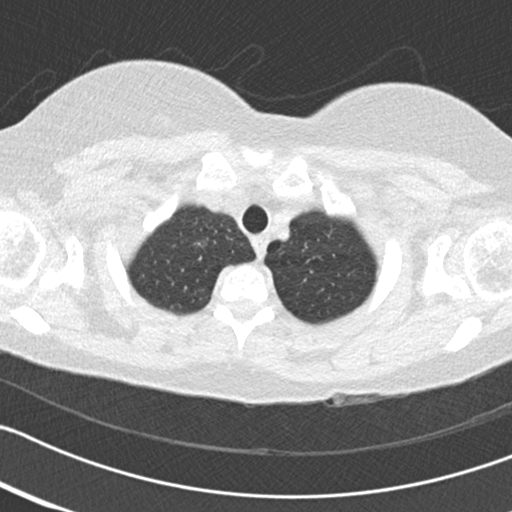
One axial slice (142 of 161, counting up from the lowest) of a chest CT acquired at 120 kVp with the B30f kernel; the image is 300 mm wide and the slice is 2.00 mm thick.
Pulmonary nodule outlined by one of the four readers; box left=197, top=241, right=207, bottom=248 (that reader's outline on this slice); longest diameter on this slice 6.3 mm. Ratings by that reader, for the whole nodule: texture 1/5 (non-solid); margin 1/5 (indistinct); sphericity 4/5; calcification absent; internal structure soft tissue; subtlety 2/5; malignancy likelihood 4/5. Scale key (1–5): texture non-solid→solid, margin indistinct→circumscribed, sphericity linear→round, subtlety extremely subtle→obvious, malignancy likelihood highly unlikely→highly suspicious of cancer. Box edges are in pixels from the top-left corner of the image.